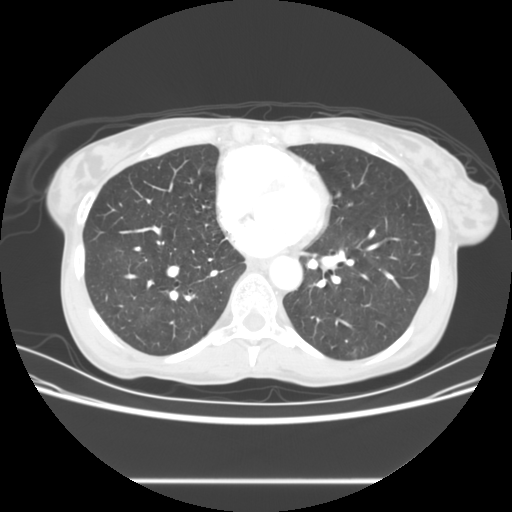
One axial slice (64 of 133, counting up from the lowest) of a chest CT acquired at 120 kVp with the STANDARD kernel; the image is 360 mm wide and the slice is 2.50 mm thick.
No nodule 3 mm or larger was outlined here by any reader.